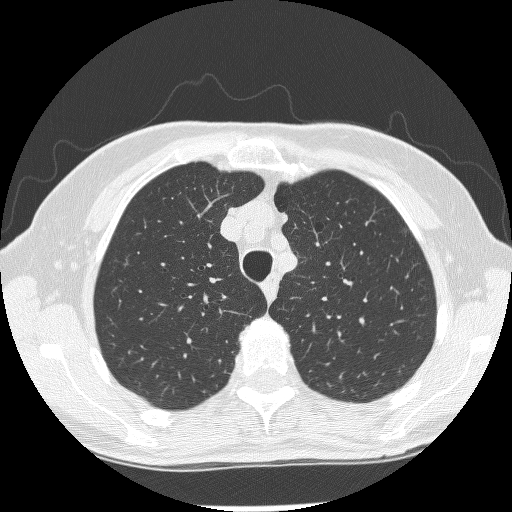
Axial chest CT slice 196 of 245 (counted from the lowest slice); 1.25 mm thick, image width 303 mm. Pulmonary nodule at left=402, top=228, right=407, bottom=232 (box = that reader's outline on this slice), outlined by one of the four readers; longest diameter on this slice 3.8 mm. Ratings by that reader, for the whole nodule: texture 1/5 (non-solid); margin 2/5; sphericity 3/5 (ovoid); calcification absent; internal structure soft tissue; subtlety 1/5; malignancy likelihood 2/5. Scale key (1–5): texture non-solid→solid, margin indistinct→circumscribed, sphericity linear→round, subtlety extremely subtle→obvious, malignancy likelihood highly unlikely→highly suspicious of cancer. Box edges are in pixels from the top-left corner of the image.
Acquired at 120 kVp and reconstructed with the BONE kernel.